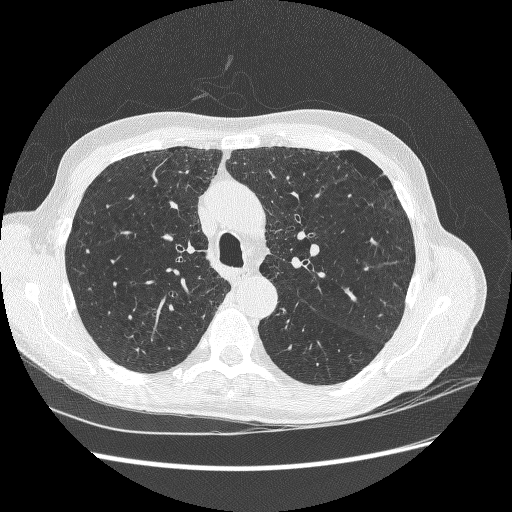
Axial chest CT slice 190 of 278 (counted from the lowest slice); 1.25 mm thick, image width 364 mm. Pulmonary nodule at left=85, top=248, right=90, bottom=254 (box = the union of the readers' outlines on this slice), outlined by three of the four readers; longest diameter on this slice 4.1 mm on average over the three outlines (3.6–4.6 mm). Ratings, by the readers' most common answer with dissent counted, for the whole nodule: most readers (two of three) put texture at 5/5 (solid), others 4/5 (one); margin split among the readers: 2/5 (one), 4/5 (one), 5/5 (circumscribed) (one); sphericity 5/5 (round) by two of three readers; the rest gave 4/5 (one); calcification absent, all three readers agreeing; internal structure soft tissue, all three readers agreeing; subtlety split among the readers: 1/5 (one), 4/5 (one), 5/5 (one); malignancy likelihood 3/5 by two of three readers; the rest gave 2/5 (one). Scale key (1–5): texture non-solid→solid, margin indistinct→circumscribed, sphericity linear→round, subtlety extremely subtle→obvious, malignancy likelihood highly unlikely→highly suspicious of cancer. Box edges are in pixels from the top-left corner of the image.
Tube voltage 120 kVp; convolution kernel BONE.